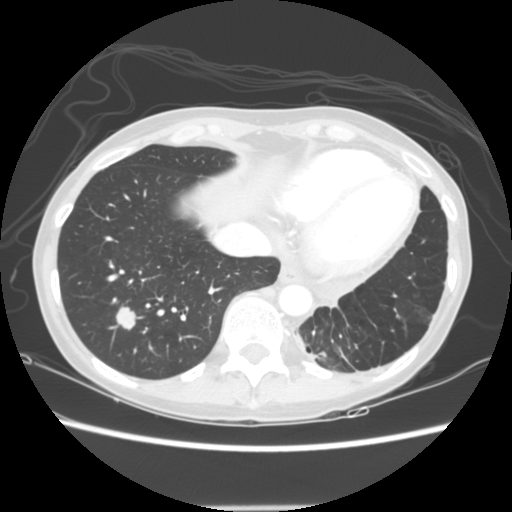
Axial chest CT slice 49 of 144 (counted from the lowest slice); tube voltage 120 kVp, convolution kernel STANDARD; slices 2.50 mm thick, image width 340 mm.
Pulmonary nodule, outlined by all four readers. Box on this slice left=116, top=305, right=137, bottom=330, the union of the readers' outlines on this slice; median longest diameter on this slice 16.4 mm (readers' outlines 16.0–17.9 mm). Ratings, median across the readers with their spread, for the whole nodule: texture 5/5 (solid), all four readers agreeing; median margin 4.5/5 (readers ranged 4/5 to 5/5 (circumscribed)); median sphericity 4/5 (readers ranged 3/5 (ovoid) to 5/5 (round)); calcification absent, all four readers agreeing; internal structure soft tissue, all four readers agreeing; subtlety 5/5 from all four readers; malignancy likelihood 4/5 at the median of four readers, spread 3–5. Scale key (1–5): texture non-solid→solid, margin indistinct→circumscribed, sphericity linear→round, subtlety extremely subtle→obvious, malignancy likelihood highly unlikely→highly suspicious of cancer. Box edges are in pixels from the top-left corner of the image.